Axial slice 48 of 300 of a chest CT (slice 1 is the lowest), reconstructed with the D kernel at 120 kVp; 1.00 mm slice thickness and 311 mm image width.
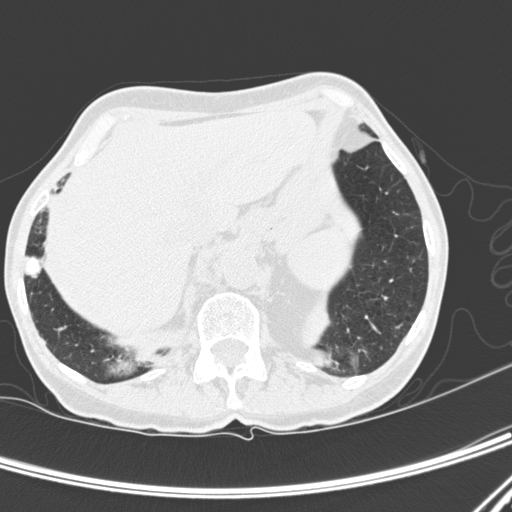
Pulmonary nodule, outlined by all four readers. Box on this slice left=22, top=255, right=41, bottom=280, the union of the readers' outlines on this slice; longest diameter on this slice 14.0 mm on average over the four outlines (11.8–15.3 mm). The readers' prevailing ratings and who disagreed, for the whole nodule: texture 5/5 (solid), all four readers agreeing; margin 5/5 (circumscribed) from all four readers; most readers (three of four) put sphericity at 4/5, others 5/5 (round) (one); calcification solid calcification by three of four readers, absent (one); internal structure soft tissue from all four readers; subtlety 5/5, all four readers agreeing; most readers (three of four) put malignancy likelihood at 1/5, others 4/5 (one). Scale key (1–5): texture non-solid→solid, margin indistinct→circumscribed, sphericity linear→round, subtlety extremely subtle→obvious, malignancy likelihood highly unlikely→highly suspicious of cancer. Box edges are in pixels from the top-left corner of the image.